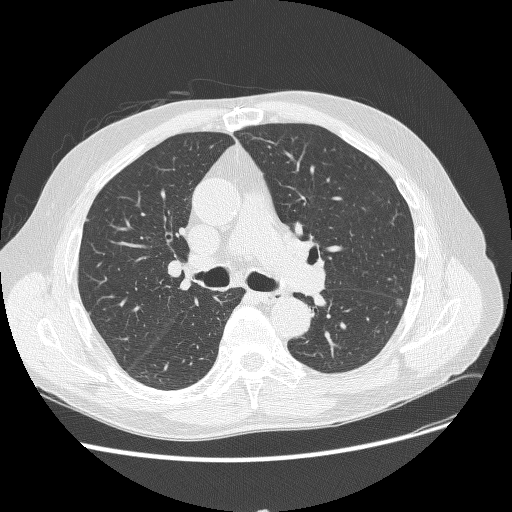
Axial chest CT slice 169 of 268 (counted from the lowest slice); tube voltage 120 kVp, convolution kernel BONE; slices 1.25 mm thick, image width 380 mm.
Pulmonary nodule, outlined by all four readers. Box on this slice left=395, top=298, right=403, bottom=308, the union of the readers' outlines on this slice; longest diameter on this slice 7.5 mm on average over the four outlines (6.8–8.7 mm). The readers' prevailing ratings and who disagreed, for the whole nodule: texture 1/5 (non-solid) by three of four readers; the rest gave 3/5 (part-solid) (one); margin split among the readers: 1/5 (indistinct) (one), 3/5 (one), 4/5 (one), 5/5 (circumscribed) (one); sphericity 4/5 by three of four readers; the rest gave 3/5 (ovoid) (one); calcification absent, all four readers agreeing; internal structure soft tissue from all four readers; most readers (three of four) put subtlety at 3/5, others 4/5 (one); most readers (three of four) put malignancy likelihood at 3/5, others 4/5 (one). Scale key (1–5): texture non-solid→solid, margin indistinct→circumscribed, sphericity linear→round, subtlety extremely subtle→obvious, malignancy likelihood highly unlikely→highly suspicious of cancer. Box edges are in pixels from the top-left corner of the image.